Axial chest CT slice 169 of 245 (counted from the lowest slice); tube voltage 120 kVp, convolution kernel STANDARD; slices 2.50 mm thick, image width 280 mm.
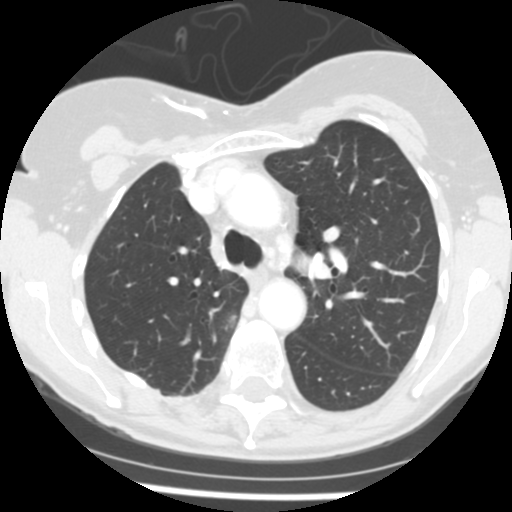
Pulmonary nodule at left=226, top=314, right=238, bottom=329 (box = the union of the readers' outlines on this slice), outlined by all four readers, three of them on this slice; longest diameter on this slice 7.4–8.6 mm across the three outlines. Ratings across the readers, for the whole nodule: texture 5/5 (solid) from all four readers; margin from 3/5 to 5/5 (circumscribed) across the four readers; sphericity from 2/5 to 5/5 (round) across the four readers; calcification absent from all four readers; internal structure soft tissue from all four readers; subtlety rated between 4 and 5 out of 5 by the four readers; malignancy likelihood 3–5/5 (the readers disagree). Scale key (1–5): texture non-solid→solid, margin indistinct→circumscribed, sphericity linear→round, subtlety extremely subtle→obvious, malignancy likelihood highly unlikely→highly suspicious of cancer. Box edges are in pixels from the top-left corner of the image.